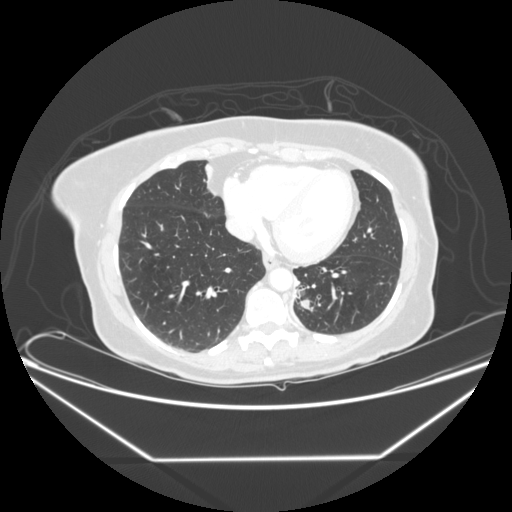
Axial chest CT slice 79 of 245 (counted from the lowest slice); tube voltage 120 kVp, convolution kernel STANDARD; slices 1.25 mm thick, image width 423 mm.
Pulmonary nodule, outlined by all four readers. Box on this slice left=299, top=299, right=314, bottom=312, the union of the readers' outlines on this slice; the four outlines give a longest diameter on this slice between 9.4 and 14.7 mm. The readers' ratings, as ranges where they differ, for the whole nodule: texture 5/5 (solid), all four readers agreeing; margin from 4/5 to 5/5 (circumscribed) across the four readers; sphericity from 3/5 (ovoid) to 5/5 (round) across the four readers; calcification absent from all four readers; internal structure soft tissue from all four readers; subtlety 2–5/5 (the readers disagree); malignancy likelihood from 3/5 to 4/5 across the four readers. Scale key (1–5): texture non-solid→solid, margin indistinct→circumscribed, sphericity linear→round, subtlety extremely subtle→obvious, malignancy likelihood highly unlikely→highly suspicious of cancer. Box edges are in pixels from the top-left corner of the image.